Chest CT, axial plane, 120 kVp, kernel STANDARD. Slice 261/481 from the bottom of the scan; thickness 1.25 mm; image width 340 mm.
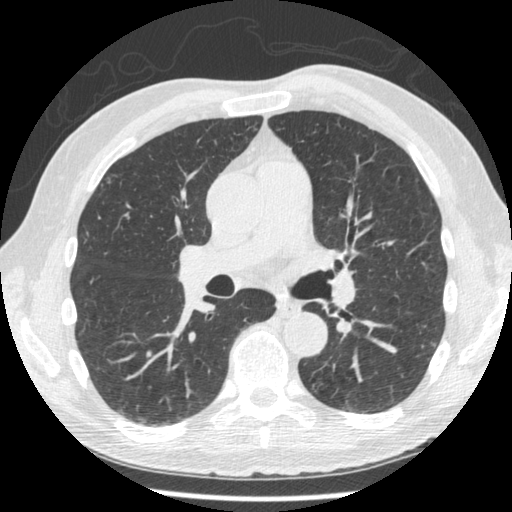
Pulmonary nodule, outlined by three of the four readers, one of them on this slice. Box on this slice left=312, top=382, right=322, bottom=391, the one reader's outline on this slice; longest diameter on this slice 8.5 mm. Ratings across the readers, for the whole nodule: texture from 2/5 to 4/5 across the three readers; margin from 2/5 to 4/5 across the three readers; sphericity from 2/5 to 4/5 across the three readers; calcification absent from all three readers; internal structure soft tissue, all three readers agreeing; subtlety 3–4/5 (the readers disagree); malignancy likelihood rated between 1 and 3 out of 5 by the three readers. Scale key (1–5): texture non-solid→solid, margin indistinct→circumscribed, sphericity linear→round, subtlety extremely subtle→obvious, malignancy likelihood highly unlikely→highly suspicious of cancer. Box edges are in pixels from the top-left corner of the image.